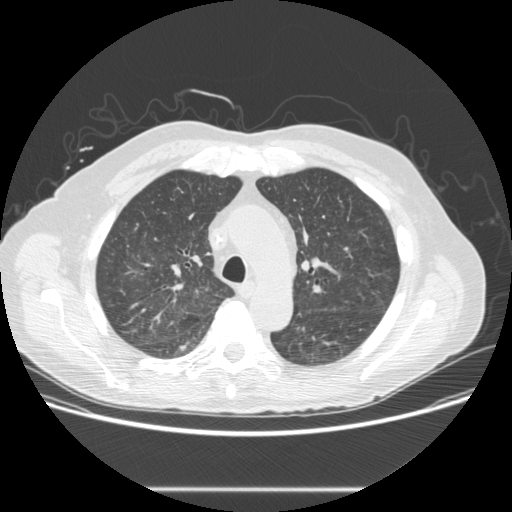
Slice 191/273 of a chest CT, counting up from the lowest; image width 379 mm, slice thickness 1.25 mm. Pulmonary nodule at left=179, top=346, right=186, bottom=350 (box = that reader's outline on this slice), outlined by one of the four readers; longest diameter on this slice 5.6 mm. Ratings by that reader, for the whole nodule: texture 4/5; margin 4/5; sphericity 4/5; calcification absent; internal structure soft tissue; subtlety 4/5; malignancy likelihood 3/5. Scale key (1–5): texture non-solid→solid, margin indistinct→circumscribed, sphericity linear→round, subtlety extremely subtle→obvious, malignancy likelihood highly unlikely→highly suspicious of cancer. Box edges are in pixels from the top-left corner of the image.
Tube voltage 120 kVp; convolution kernel STANDARD.